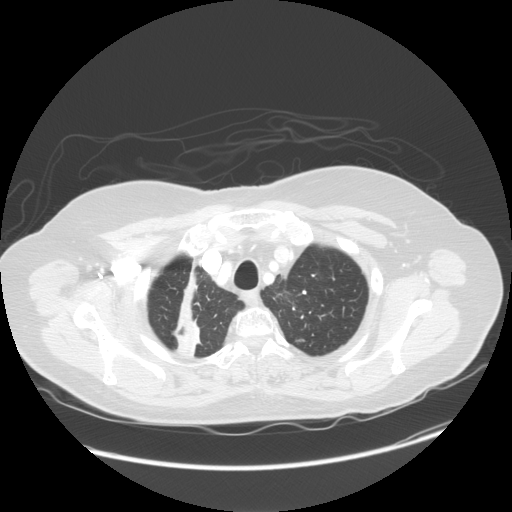
Slice 117/133 of a chest CT, counting up from the lowest; image width 420 mm, slice thickness 2.50 mm. Pulmonary nodule outlined by two of the four readers; box left=295, top=338, right=306, bottom=343 (the union of the readers' outlines on this slice); longest diameter on this slice 8.8 mm on average over the two outlines (8.4–9.2 mm). Ratings, by the readers' most common answer with dissent counted, for the whole nodule: texture split among the readers: 4/5 (one), 5/5 (solid) (one); margin split among the readers: 3/5 (one), 5/5 (circumscribed) (one); sphericity split among the readers: 4/5 (one), 5/5 (round) (one); calcification absent from both readers; internal structure soft tissue from both readers; subtlety split among the readers: 3/5 (one), 5/5 (one); malignancy likelihood 3/5 from both readers. Scale key (1–5): texture non-solid→solid, margin indistinct→circumscribed, sphericity linear→round, subtlety extremely subtle→obvious, malignancy likelihood highly unlikely→highly suspicious of cancer. Box edges are in pixels from the top-left corner of the image.
Tube voltage 120 kVp; convolution kernel STANDARD.